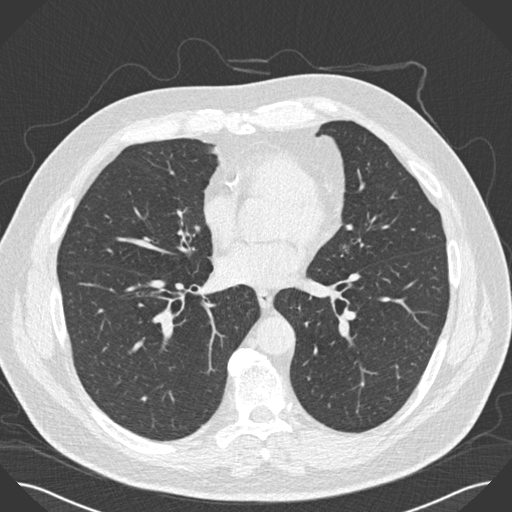
One axial slice (100 of 199, counting up from the lowest) of a chest CT acquired at 120 kVp with the B30f kernel; the image is 390 mm wide and the slice is 2.00 mm thick.
No nodule 3 mm or larger was outlined here by any reader.